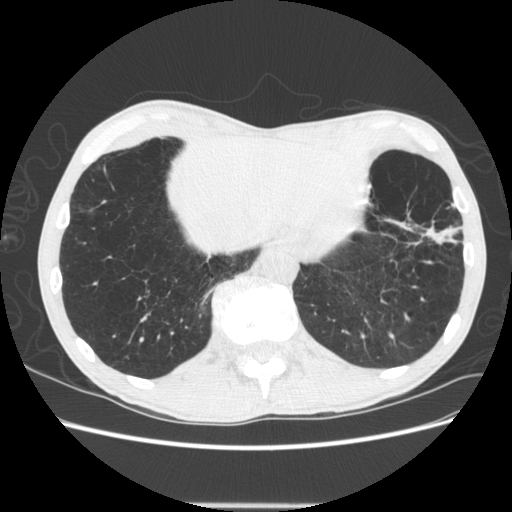
Axial chest CT slice 132 of 605 (counted from the lowest slice); 1.25 mm thick, image width 360 mm. Pulmonary nodule at left=434, top=227, right=462, bottom=244 (box = that reader's outline on this slice), outlined by one of the four readers; longest diameter on this slice 21.2 mm. That reader's ratings, for the whole nodule: texture 4/5; margin 4/5; sphericity 2/5; calcification absent; internal structure soft tissue; subtlety 5/5; malignancy likelihood 4/5. Scale key (1–5): texture non-solid→solid, margin indistinct→circumscribed, sphericity linear→round, subtlety extremely subtle→obvious, malignancy likelihood highly unlikely→highly suspicious of cancer. Box edges are in pixels from the top-left corner of the image.
Tube voltage 120 kVp; convolution kernel STANDARD.